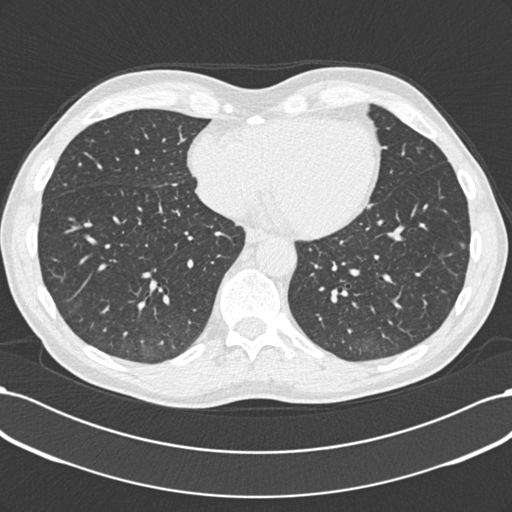
Axial chest CT slice 73 of 198 (counted from the lowest slice); tube voltage 120 kVp, convolution kernel B30f; slices 2.00 mm thick, image width 360 mm.
Pulmonary nodule, outlined by three of the four readers. Box on this slice left=461, top=243, right=465, bottom=249, the union of the readers' outlines on this slice; median longest diameter on this slice 5.1 mm (readers' outlines 4.1–5.1 mm). Median ratings and the readers' spread, for the whole nodule: texture 5/5 (solid) at the median of three readers, spread 4/5 to 5/5 (solid); margin 5/5 (circumscribed) at the median of three readers, spread 4/5 to 5/5 (circumscribed); median sphericity 4/5 (readers ranged 4/5 to 5/5 (round)); calcification absent, all three readers agreeing; internal structure soft tissue from all three readers; subtlety 4/5 at the median of three readers, spread 2–5; median malignancy likelihood 3/5 (readers ranged 3–4). Scale key (1–5): texture non-solid→solid, margin indistinct→circumscribed, sphericity linear→round, subtlety extremely subtle→obvious, malignancy likelihood highly unlikely→highly suspicious of cancer. Box edges are in pixels from the top-left corner of the image.